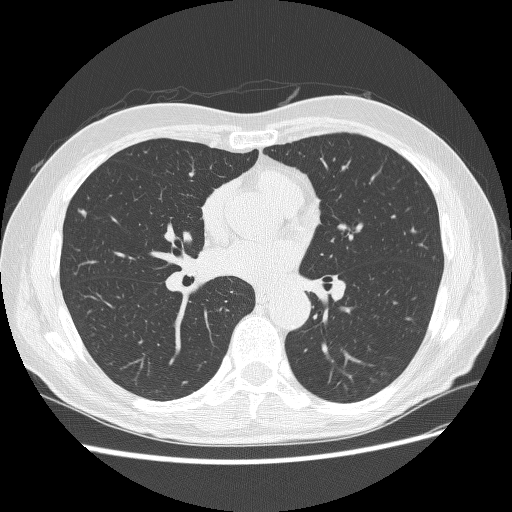
Axial chest CT slice 138 of 280 (counted from the lowest slice); 1.25 mm thick, image width 360 mm. Pulmonary nodule at left=77, top=208, right=88, bottom=219 (box = the union of the readers' outlines on this slice), outlined by three of the four readers; longest diameter on this slice 8.7 mm on average over the three outlines (8.0–9.6 mm). Ratings, by the readers' most common answer with dissent counted, for the whole nodule: texture 5/5 (solid) from all three readers; margin 4/5 by two of three readers; the rest gave 3/5 (one); most readers (two of three) put sphericity at 3/5 (ovoid), others 2/5 (one); calcification absent from all three readers; internal structure soft tissue, all three readers agreeing; subtlety split among the readers: 3/5 (one), 4/5 (one), 5/5 (one); most readers (two of three) put malignancy likelihood at 3/5, others 4/5 (one). Scale key (1–5): texture non-solid→solid, margin indistinct→circumscribed, sphericity linear→round, subtlety extremely subtle→obvious, malignancy likelihood highly unlikely→highly suspicious of cancer. Box edges are in pixels from the top-left corner of the image.
Acquired at 120 kVp and reconstructed with the BONE kernel.